Chest CT, axial plane, 120 kVp, kernel STANDARD. Slice 227/509 from the bottom of the scan; thickness 1.25 mm; image width 360 mm.
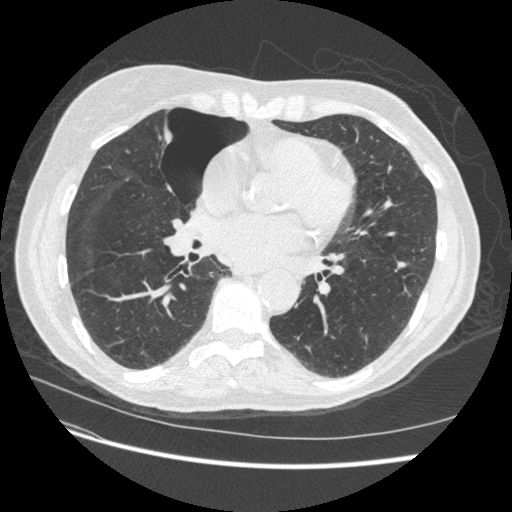
Pulmonary nodule at left=394, top=261, right=408, bottom=272 (box = the union of the readers' outlines on this slice), outlined by three of the four readers; longest diameter on this slice 8.8 mm on average over the three outlines (6.0–11.3 mm). Ratings, by the readers' most common answer with dissent counted, for the whole nodule: texture 5/5 (solid) by two of three readers; the rest gave 4/5 (one); margin split among the readers: 3/5 (one), 4/5 (one), 5/5 (circumscribed) (one); sphericity split among the readers: 2/5 (one), 3/5 (ovoid) (one), 4/5 (one); calcification absent from all three readers; internal structure soft tissue from all three readers; subtlety 4/5 from all three readers; malignancy likelihood split among the readers: 2/5 (one), 3/5 (one), 4/5 (one). Scale key (1–5): texture non-solid→solid, margin indistinct→circumscribed, sphericity linear→round, subtlety extremely subtle→obvious, malignancy likelihood highly unlikely→highly suspicious of cancer. Box edges are in pixels from the top-left corner of the image.